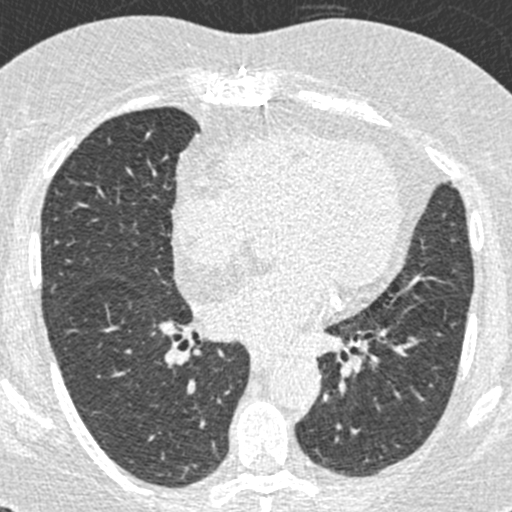
This is axial slice 238 of 423 (slice 1 is the lowest) of a chest CT; the image is 266 mm wide and the slice is 0.75 mm thick. Pulmonary nodule outlined by one of the four readers; box left=340, top=470, right=345, bottom=475 (that reader's outline on this slice); longest diameter on this slice 3.7 mm. Ratings by that reader, for the whole nodule: texture 3/5 (part-solid); margin 3/5; sphericity 3/5 (ovoid); calcification absent; internal structure soft tissue; subtlety 5/5; malignancy likelihood 3/5. Scale key (1–5): texture non-solid→solid, margin indistinct→circumscribed, sphericity linear→round, subtlety extremely subtle→obvious, malignancy likelihood highly unlikely→highly suspicious of cancer. Box edges are in pixels from the top-left corner of the image.
Scan settings: 120 kVp, B30f reconstruction kernel.